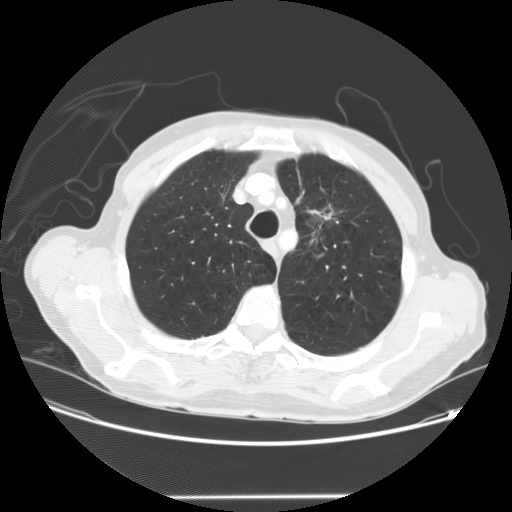
Axial chest CT slice 121 of 147 (counted from the lowest slice); 2.50 mm thick, image width 400 mm. Pulmonary nodule at left=301, top=204, right=342, bottom=252 (box = the one reader's outline on this slice), outlined by all four readers, one of them on this slice; longest diameter on this slice 39.5 mm. The readers' prevailing ratings and who disagreed, for the whole nodule: texture split among the readers: 3/5 (part-solid) (two), 5/5 (solid) (two); margin split among the readers: 2/5 (one), 3/5 (one), 4/5 (one), 5/5 (circumscribed) (one); sphericity 3/5 (ovoid) from all four readers; calcification absent from all four readers; internal structure soft tissue from all four readers; subtlety 5/5 by three of four readers; the rest gave 4/5 (one); malignancy likelihood 5/5 by two of four readers; the rest gave 3/5 (one), 4/5 (one). Scale key (1–5): texture non-solid→solid, margin indistinct→circumscribed, sphericity linear→round, subtlety extremely subtle→obvious, malignancy likelihood highly unlikely→highly suspicious of cancer. Box edges are in pixels from the top-left corner of the image.
Tube voltage 120 kVp; convolution kernel STANDARD.